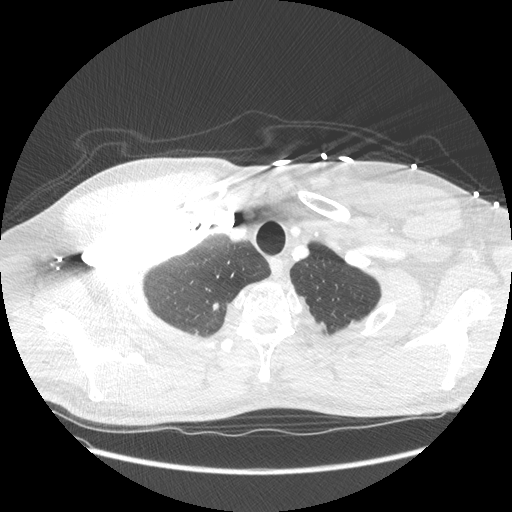
Slice 233/261 of a chest CT, counting up from the lowest; image width 400 mm, slice thickness 1.25 mm. Pulmonary nodule outlined by all four readers; box left=212, top=302, right=219, bottom=312 (the union of the readers' outlines on this slice); longest diameter on this slice 6.7–8.7 mm across the four outlines. Ratings across the readers, for the whole nodule: texture 5/5 (solid) from all four readers; margin from 3/5 to 5/5 (circumscribed) across the four readers; sphericity from 2/5 to 5/5 (round) across the four readers; calcification: absent (three), solid calcification (one); internal structure soft tissue, all four readers agreeing; subtlety 2–5/5 (the readers disagree); malignancy likelihood rated between 1 and 3 out of 5 by the four readers. Scale key (1–5): texture non-solid→solid, margin indistinct→circumscribed, sphericity linear→round, subtlety extremely subtle→obvious, malignancy likelihood highly unlikely→highly suspicious of cancer. Box edges are in pixels from the top-left corner of the image.
Tube voltage 120 kVp; convolution kernel STANDARD.